Chest CT, axial plane, 120 kVp, kernel D. Slice 223/321 from the bottom of the scan; thickness 2.00 mm; image width 285 mm.
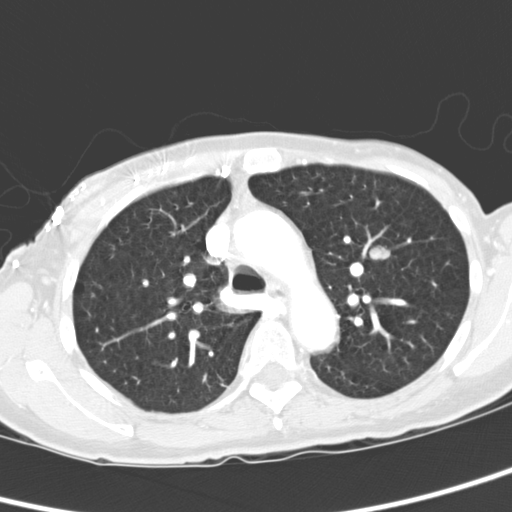
Pulmonary nodule at left=367, top=245, right=391, bottom=262 (box = the union of the readers' outlines on this slice), outlined by all four readers; longest diameter on this slice 12.5 mm on average over the four outlines (11.8–13.1 mm). The readers' prevailing ratings and who disagreed, for the whole nodule: texture 5/5 (solid) from all four readers; margin 5/5 (circumscribed), all four readers agreeing; sphericity split among the readers: 4/5 (two), 5/5 (round) (two); calcification absent from all four readers; internal structure soft tissue from all four readers; subtlety 5/5, all four readers agreeing; malignancy likelihood 5/5 by two of four readers; the rest gave 2/5 (one), 3/5 (one). Scale key (1–5): texture non-solid→solid, margin indistinct→circumscribed, sphericity linear→round, subtlety extremely subtle→obvious, malignancy likelihood highly unlikely→highly suspicious of cancer. Box edges are in pixels from the top-left corner of the image.